Chest CT, axial plane, 120 kVp, kernel B31f. Slice 102/118 from the bottom of the scan; thickness 3.00 mm; image width 362 mm.
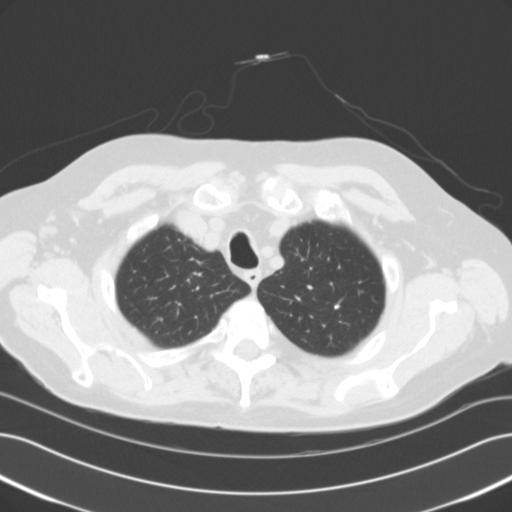
Pulmonary nodule, outlined by three of the four readers. Box on this slice left=334, top=304, right=340, bottom=310, the union of the readers' outlines on this slice; longest diameter on this slice 4.5 mm on average over the three outlines (3.8–5.1 mm). The readers' prevailing ratings and who disagreed, for the whole nodule: texture 5/5 (solid), all three readers agreeing; most readers (two of three) put margin at 5/5 (circumscribed), others 4/5 (one); sphericity 5/5 (round), all three readers agreeing; calcification solid calcification by two of three readers, central calcification (one); internal structure soft tissue, all three readers agreeing; subtlety 5/5 by two of three readers; the rest gave 3/5 (one); malignancy likelihood 1/5, all three readers agreeing. Scale key (1–5): texture non-solid→solid, margin indistinct→circumscribed, sphericity linear→round, subtlety extremely subtle→obvious, malignancy likelihood highly unlikely→highly suspicious of cancer. Box edges are in pixels from the top-left corner of the image.